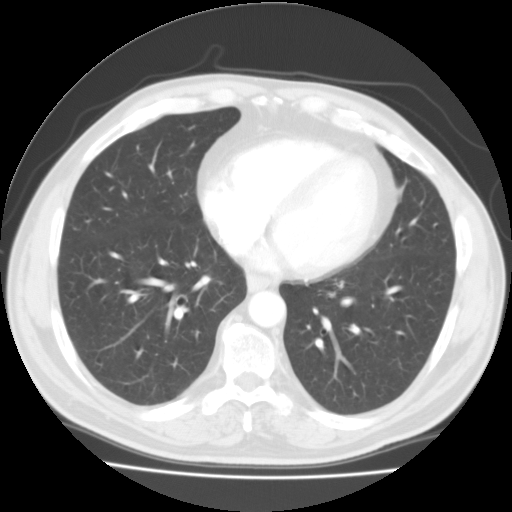
Axial slice 48 of 114 of a chest CT (slice 1 is the lowest), reconstructed with the FC01 kernel at 135 kVp; 3.00 mm slice thickness and 364 mm image width.
No nodule 3 mm or larger was outlined here by any reader.